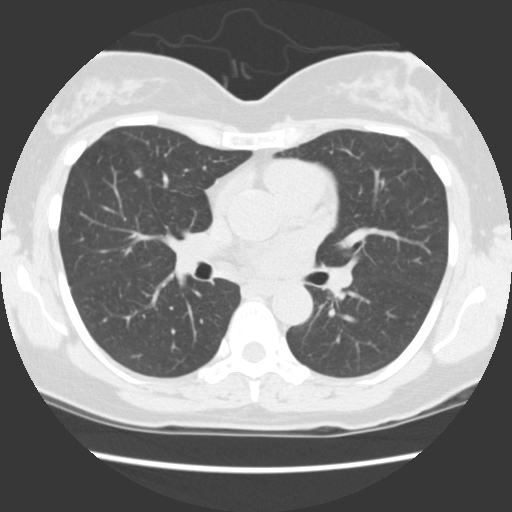
Chest CT, axial plane, 120 kVp, kernel STANDARD. Slice 72/140 from the bottom of the scan; thickness 2.50 mm; image width 310 mm.
Pulmonary nodule outlined by two of the four readers; box left=131, top=168, right=144, bottom=179 (the union of the readers' outlines on this slice); median longest diameter on this slice 7.7 mm (readers' outlines 6.2–9.2 mm). Median ratings and the readers' spread, for the whole nodule: texture 5/5 (solid), both readers agreeing; margin 3.5/5 at the median of two readers, spread 3/5 to 4/5; sphericity 3.5/5 at the median of two readers, spread 3/5 (ovoid) to 4/5; calcification absent, both readers agreeing; internal structure soft tissue, both readers agreeing; subtlety 3/5 at the median of two readers, spread 2–4; median malignancy likelihood 3.5/5 (readers ranged 3–4). Scale key (1–5): texture non-solid→solid, margin indistinct→circumscribed, sphericity linear→round, subtlety extremely subtle→obvious, malignancy likelihood highly unlikely→highly suspicious of cancer. Box edges are in pixels from the top-left corner of the image.